Axial chest CT slice 39 of 154 (counted from the lowest slice); tube voltage 120 kVp, convolution kernel STANDARD; slices 2.50 mm thick, image width 330 mm.
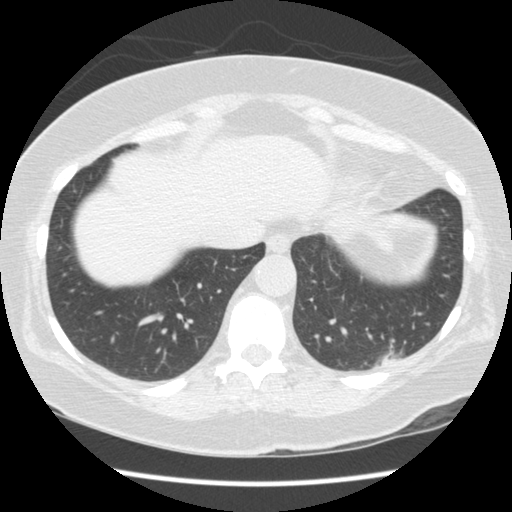
Pulmonary nodule at left=375, top=349, right=402, bottom=366 (box = that reader's outline on this slice), outlined by one of the four readers; longest diameter on this slice 19.0 mm. That reader's ratings, for the whole nodule: texture 3/5 (part-solid); margin 3/5; sphericity 4/5; calcification absent; internal structure soft tissue; subtlety 4/5; malignancy likelihood 1/5. Scale key (1–5): texture non-solid→solid, margin indistinct→circumscribed, sphericity linear→round, subtlety extremely subtle→obvious, malignancy likelihood highly unlikely→highly suspicious of cancer. Box edges are in pixels from the top-left corner of the image.